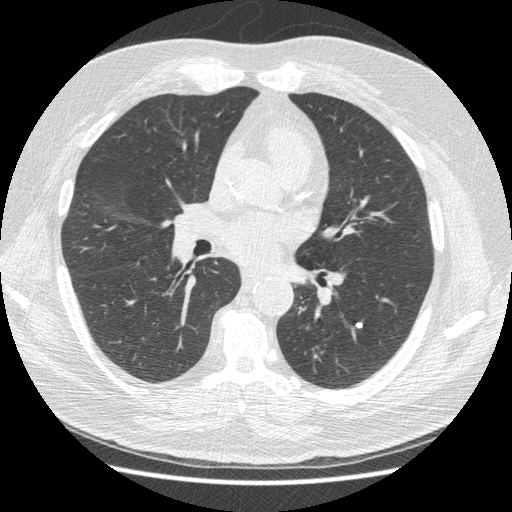
Axial chest CT slice 244 of 487 (counted from the lowest slice); tube voltage 120 kVp, convolution kernel STANDARD; slices 1.25 mm thick, image width 360 mm.
Pulmonary nodule at left=355, top=322, right=363, bottom=329 (box = the union of the readers' outlines on this slice), outlined by all four readers; median longest diameter on this slice 5.9 mm (readers' outlines 5.7–6.3 mm). Median ratings and the readers' spread, for the whole nodule: texture 5/5 (solid) from all four readers; margin 5/5 (circumscribed) from all four readers; median sphericity 4.5/5 (readers ranged 3/5 (ovoid) to 5/5 (round)); calcification solid calcification from all four readers; internal structure soft tissue, all four readers agreeing; subtlety 5/5 at the median of four readers, spread 4–5; malignancy likelihood 1/5, all four readers agreeing. Scale key (1–5): texture non-solid→solid, margin indistinct→circumscribed, sphericity linear→round, subtlety extremely subtle→obvious, malignancy likelihood highly unlikely→highly suspicious of cancer. Box edges are in pixels from the top-left corner of the image.